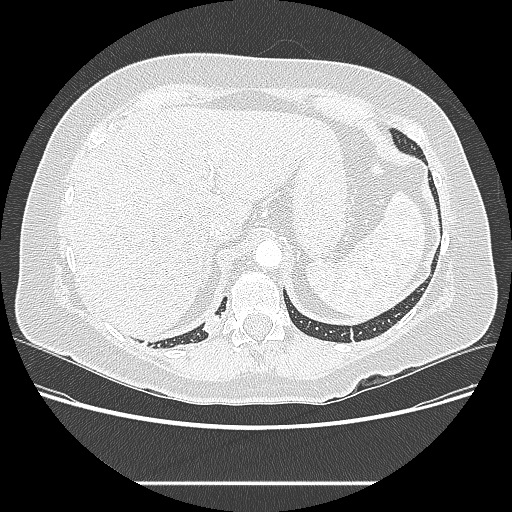
Chest CT, axial plane, 120 kVp, kernel LUNG. Slice 41/238 from the bottom of the scan; thickness 1.25 mm; image width 380 mm.
Pulmonary nodule, outlined by three of the four readers. Box on this slice left=201, top=313, right=221, bottom=334, the union of the readers' outlines on this slice; longest diameter on this slice 15.9–18.4 mm across the three outlines. The readers' ratings, as ranges where they differ, for the whole nodule: texture 5/5 (solid) from all three readers; margin from 4/5 to 5/5 (circumscribed) across the three readers; sphericity 3/5 (ovoid), all three readers agreeing; calcification absent from all three readers; internal structure soft tissue from all three readers; subtlety 3–4/5 (the readers disagree); malignancy likelihood 3/5 from all three readers. Scale key (1–5): texture non-solid→solid, margin indistinct→circumscribed, sphericity linear→round, subtlety extremely subtle→obvious, malignancy likelihood highly unlikely→highly suspicious of cancer. Box edges are in pixels from the top-left corner of the image.